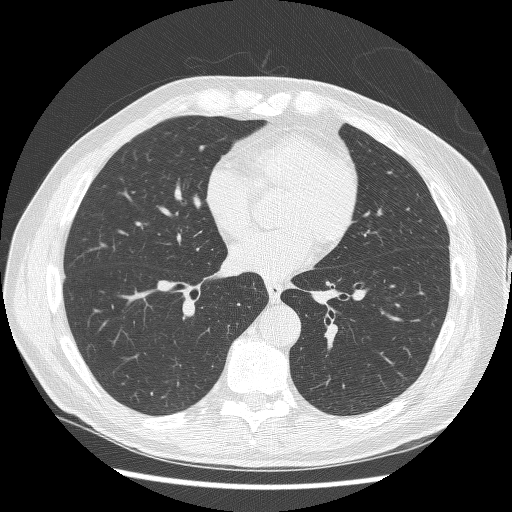
This is axial slice 118 of 256 (slice 1 is the lowest) of a chest CT; the image is 360 mm wide and the slice is 1.25 mm thick. The readers outlined no nodule of 3 mm or more on this slice.
Scan settings: 120 kVp, BONE reconstruction kernel.